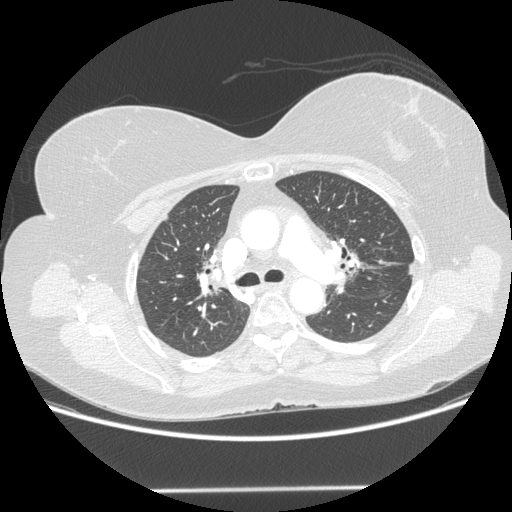
One axial slice (135 of 214, counting up from the lowest) of a chest CT acquired at 120 kVp with the STANDARD kernel; the image is 400 mm wide and the slice is 1.25 mm thick.
Pulmonary nodule, outlined by three of the four readers, two of them on this slice. Box on this slice left=163, top=215, right=168, bottom=220, the union of the readers' outlines on this slice; the two outlines give a longest diameter on this slice between 4.4 and 5.0 mm. Ratings across the readers, for the whole nodule: texture 5/5 (solid), all three readers agreeing; margin 5/5 (circumscribed), all three readers agreeing; sphericity from 4/5 to 5/5 (round) across the three readers; calcification absent from all three readers; internal structure soft tissue from all three readers; subtlety rated between 3 and 5 out of 5 by the three readers; malignancy likelihood rated between 2 and 3 out of 5 by the three readers. Scale key (1–5): texture non-solid→solid, margin indistinct→circumscribed, sphericity linear→round, subtlety extremely subtle→obvious, malignancy likelihood highly unlikely→highly suspicious of cancer. Box edges are in pixels from the top-left corner of the image.